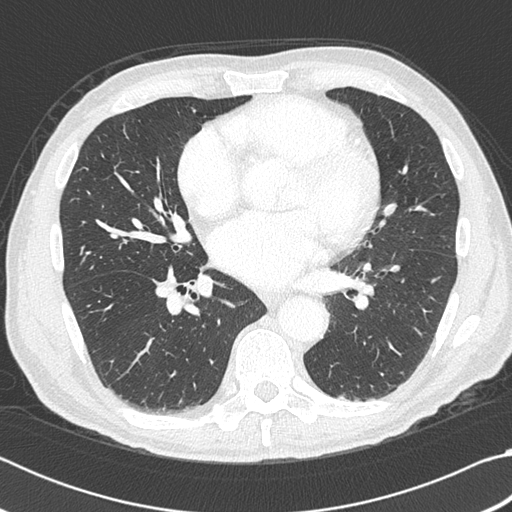
Axial chest CT slice 195 of 383 (counted from the lowest slice); 1.00 mm thick, image width 340 mm. Pulmonary nodule, outlined by all four readers, two of them on this slice. Box on this slice left=192, top=107, right=196, bottom=113, the union of the readers' outlines on this slice; the two outlines give a longest diameter on this slice between 3.3 and 4.8 mm. Ratings across the readers, for the whole nodule: texture 5/5 (solid), all four readers agreeing; margin 5/5 (circumscribed) from all four readers; sphericity from 3/5 (ovoid) to 5/5 (round) across the four readers; calcification: absent (three), solid calcification (one); internal structure soft tissue, all four readers agreeing; subtlety from 4/5 to 5/5 across the four readers; malignancy likelihood rated between 1 and 4 out of 5 by the four readers. Scale key (1–5): texture non-solid→solid, margin indistinct→circumscribed, sphericity linear→round, subtlety extremely subtle→obvious, malignancy likelihood highly unlikely→highly suspicious of cancer. Box edges are in pixels from the top-left corner of the image.
Scan settings: 120 kVp, B45f reconstruction kernel.